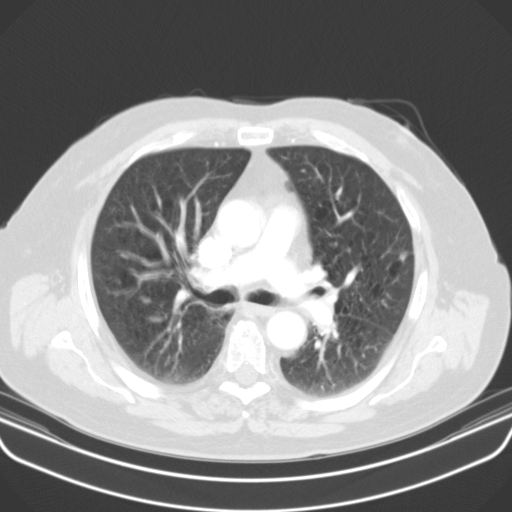
Axial chest CT slice 69 of 107 (counted from the lowest slice); tube voltage 130 kVp, convolution kernel B31s; slices 3.00 mm thick, image width 380 mm.
Pulmonary nodule at left=398, top=251, right=409, bottom=261 (box = the union of the readers' outlines on this slice), outlined by all four readers; median longest diameter on this slice 7.6 mm (readers' outlines 6.6–7.9 mm). Median ratings and the readers' spread, for the whole nodule: median texture 5/5 (solid) (readers ranged 4/5 to 5/5 (solid)); median margin 4.5/5 (readers ranged 2/5 to 5/5 (circumscribed)); sphericity 3.5/5 at the median of four readers, spread 3/5 (ovoid) to 5/5 (round); calcification absent from all four readers; internal structure soft tissue from all four readers; median subtlety 4.5/5 (readers ranged 3–5); median malignancy likelihood 3/5 (readers ranged 2–4). Scale key (1–5): texture non-solid→solid, margin indistinct→circumscribed, sphericity linear→round, subtlety extremely subtle→obvious, malignancy likelihood highly unlikely→highly suspicious of cancer. Box edges are in pixels from the top-left corner of the image.